One axial slice (341 of 433, counting up from the lowest) of a chest CT acquired at 120 kVp with the STANDARD kernel; the image is 280 mm wide and the slice is 1.25 mm thick.
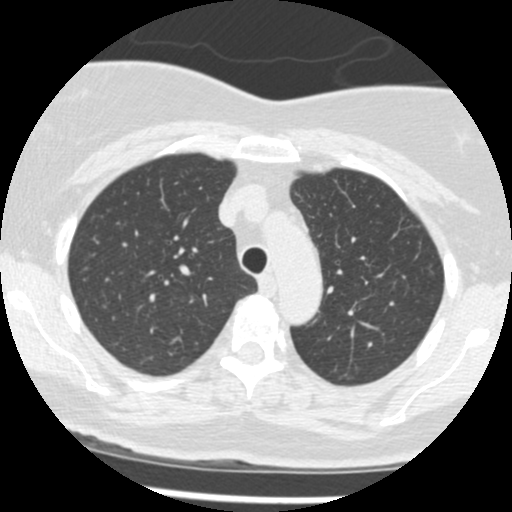
Pulmonary nodule outlined by one of the four readers; box left=362, top=179, right=367, bottom=183 (that reader's outline on this slice); longest diameter on this slice 3.2 mm. Ratings by that reader, for the whole nodule: texture 5/5 (solid); margin 5/5 (circumscribed); sphericity 4/5; calcification solid calcification; internal structure soft tissue; subtlety 5/5; malignancy likelihood 3/5. Scale key (1–5): texture non-solid→solid, margin indistinct→circumscribed, sphericity linear→round, subtlety extremely subtle→obvious, malignancy likelihood highly unlikely→highly suspicious of cancer. Box edges are in pixels from the top-left corner of the image.